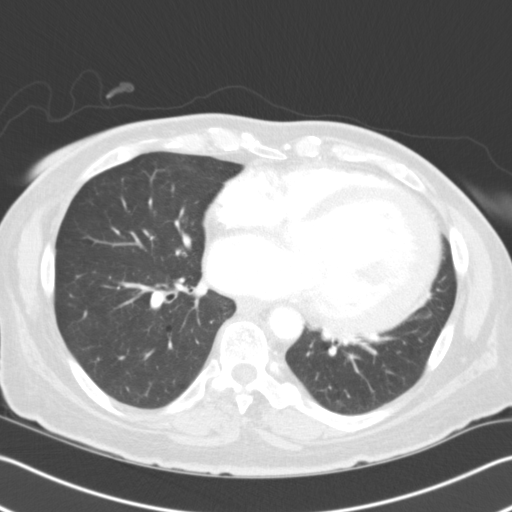
Chest CT, axial plane, 120 kVp, kernel B31f. Slice 57/118 from the bottom of the scan; thickness 3.00 mm; image width 342 mm.
None of the four readers outlined a nodule of 3 mm or more on this slice.